Axial slice 64 of 208 of a chest CT (slice 1 is the lowest), reconstructed with the BONE kernel at 120 kVp; 1.25 mm slice thickness and 370 mm image width.
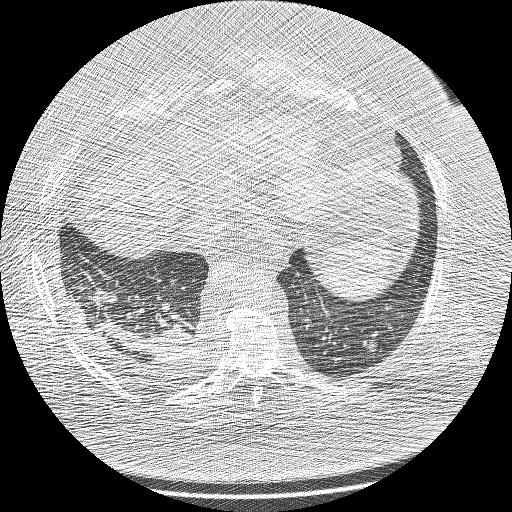
Pulmonary nodule at left=365, top=340, right=378, bottom=353 (box = the one reader's outline on this slice), outlined by all four readers, one of them on this slice; longest diameter on this slice 11.9 mm. The readers' ratings, as ranges where they differ, for the whole nodule: texture 5/5 (solid) from all four readers; margin 4/5, all four readers agreeing; sphericity from 3/5 (ovoid) to 5/5 (round) across the four readers; calcification: absent (three), central calcification (one); internal structure soft tissue from all four readers; subtlety from 3/5 to 5/5 across the four readers; malignancy likelihood rated between 1 and 5 out of 5 by the four readers. Scale key (1–5): texture non-solid→solid, margin indistinct→circumscribed, sphericity linear→round, subtlety extremely subtle→obvious, malignancy likelihood highly unlikely→highly suspicious of cancer. Box edges are in pixels from the top-left corner of the image.